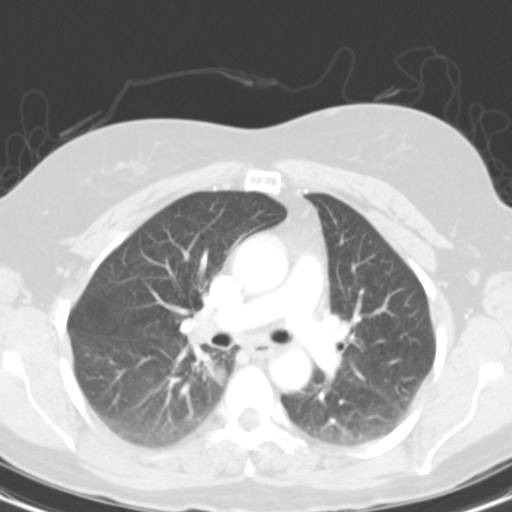
Axial chest CT slice 64 of 94 (counted from the lowest slice); 3.00 mm thick, image width 292 mm. Pulmonary nodule outlined by all four readers; box left=205, top=355, right=227, bottom=386 (the union of the readers' outlines on this slice); longest diameter on this slice 14.3 mm on average over the four outlines (10.8–18.9 mm). The readers' prevailing ratings and who disagreed, for the whole nodule: most readers (three of four) put texture at 5/5 (solid), others 4/5 (one); most readers (three of four) put margin at 4/5, others 5/5 (circumscribed) (one); sphericity 4/5 by three of four readers; the rest gave 5/5 (round) (one); calcification absent from all four readers; internal structure soft tissue, all four readers agreeing; subtlety 5/5, all four readers agreeing; malignancy likelihood 5/5 by two of four readers; the rest gave 2/5 (one), 3/5 (one). Scale key (1–5): texture non-solid→solid, margin indistinct→circumscribed, sphericity linear→round, subtlety extremely subtle→obvious, malignancy likelihood highly unlikely→highly suspicious of cancer. Box edges are in pixels from the top-left corner of the image.
Scan settings: 130 kVp, B31s reconstruction kernel.